One axial slice (490 of 541, counting up from the lowest) of a chest CT acquired at 120 kVp with the STANDARD kernel; the image is 300 mm wide and the slice is 1.25 mm thick.
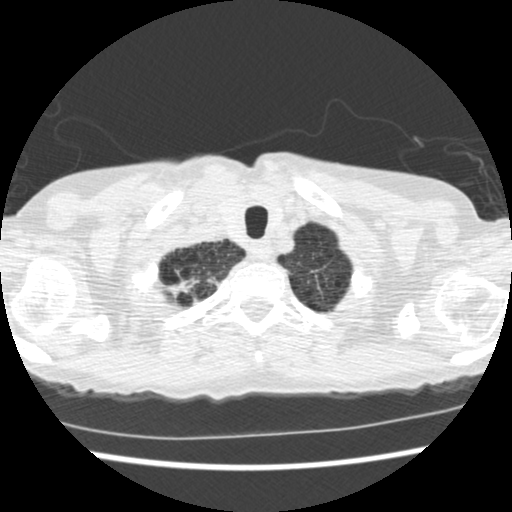
Pulmonary nodule, outlined by one of the four readers. Box on this slice left=165, top=270, right=199, bottom=298, that reader's outline on this slice; longest diameter on this slice 20.6 mm. Ratings by that reader, for the whole nodule: texture 5/5 (solid); margin 1/5 (indistinct); sphericity 2/5; calcification absent; internal structure soft tissue; subtlety 4/5; malignancy likelihood 4/5. Scale key (1–5): texture non-solid→solid, margin indistinct→circumscribed, sphericity linear→round, subtlety extremely subtle→obvious, malignancy likelihood highly unlikely→highly suspicious of cancer. Box edges are in pixels from the top-left corner of the image.